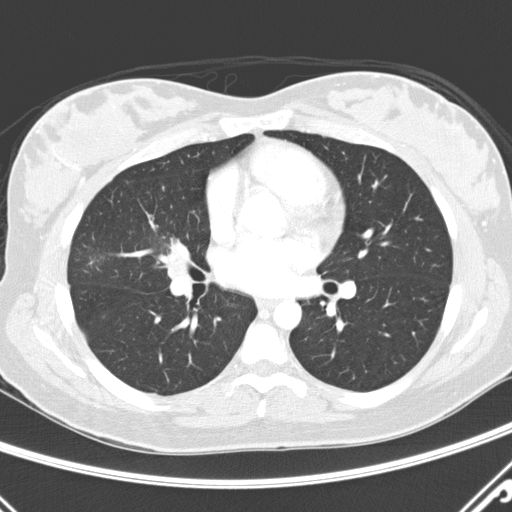
Axial slice 154 of 290 of a chest CT (slice 1 is the lowest), reconstructed with the D kernel at 120 kVp; 2.00 mm slice thickness and 332 mm image width.
Pulmonary nodule, outlined by all four readers, one of them on this slice. Box on this slice left=89, top=256, right=105, bottom=262, the one reader's outline on this slice; longest diameter on this slice 11.1 mm. Ratings, by the readers' most common answer with dissent counted, for the whole nodule: texture split among the readers: 3/5 (part-solid) (two), 5/5 (solid) (two); margin 1/5 (indistinct) by two of four readers; the rest gave 2/5 (one), 3/5 (one); sphericity 3/5 (ovoid) by two of four readers; the rest gave 2/5 (one), 4/5 (one); calcification absent from all four readers; internal structure soft tissue from all four readers; subtlety 5/5, all four readers agreeing; malignancy likelihood split among the readers: 3/5 (two), 5/5 (two). Scale key (1–5): texture non-solid→solid, margin indistinct→circumscribed, sphericity linear→round, subtlety extremely subtle→obvious, malignancy likelihood highly unlikely→highly suspicious of cancer. Box edges are in pixels from the top-left corner of the image.